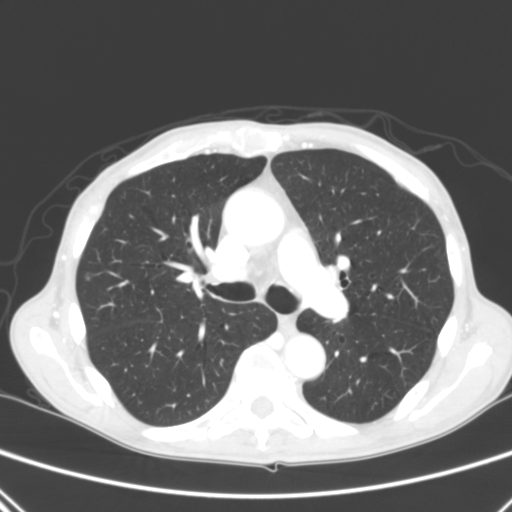
Chest CT, axial plane, 120 kVp, kernel B. Slice 177/290 from the bottom of the scan; thickness 2.00 mm; image width 327 mm.
Pulmonary nodule, outlined by three of the four readers. Box on this slice left=85, top=275, right=90, bottom=280, the union of the readers' outlines on this slice; longest diameter on this slice 3.2–3.7 mm across the three outlines. The readers' ratings, as ranges where they differ, for the whole nodule: texture from 4/5 to 5/5 (solid) across the three readers; margin from 2/5 to 5/5 (circumscribed) across the three readers; sphericity from 3/5 (ovoid) to 5/5 (round) across the three readers; calcification absent from all three readers; internal structure soft tissue from all three readers; subtlety from 3/5 to 5/5 across the three readers; malignancy likelihood from 1/5 to 3/5 across the three readers. Scale key (1–5): texture non-solid→solid, margin indistinct→circumscribed, sphericity linear→round, subtlety extremely subtle→obvious, malignancy likelihood highly unlikely→highly suspicious of cancer. Box edges are in pixels from the top-left corner of the image.